Axial chest CT slice 61 of 114 (counted from the lowest slice); tube voltage 130 kVp, convolution kernel B31s; slices 3.00 mm thick, image width 316 mm.
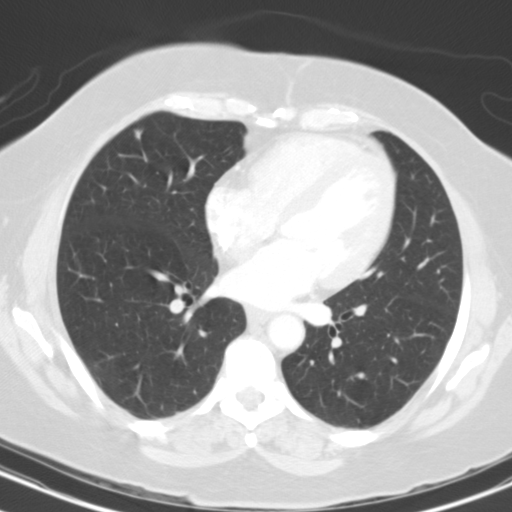
Two pulmonary nodules are outlined on this slice; from the image's left to its right: (1) Pulmonary nodule outlined by three of the four readers; box left=134, top=129, right=142, bottom=140 (the union of the readers' outlines on this slice); median longest diameter on this slice 7.2 mm (readers' outlines 6.6–7.2 mm). Ratings, median across the readers with their spread, for the whole nodule: median texture 3/5 (part-solid) (readers ranged 2/5 to 4/5); margin 3/5 at the median of three readers, spread 2/5 to 4/5; sphericity 3/5 (ovoid) at the median of three readers, spread 2/5 to 5/5 (round); calcification absent, all three readers agreeing; internal structure soft tissue, all three readers agreeing; subtlety 4/5 at the median of three readers, spread 3–5; malignancy likelihood 3/5 at the median of three readers, spread 2–4. (2) Pulmonary nodule at left=355, top=372, right=366, bottom=379 (box = the union of the readers' outlines on this slice), outlined by all four readers, three of them on this slice; median longest diameter on this slice 4.8 mm (readers' outlines 4.1–7.5 mm). Median ratings and the readers' spread, for the whole nodule: texture 5/5 (solid) from all four readers; margin 5/5 (circumscribed) at the median of four readers, spread 4/5 to 5/5 (circumscribed); sphericity 5/5 (round), all four readers agreeing; calcification solid calcification from all four readers; internal structure soft tissue from all four readers; subtlety 5/5 at the median of four readers, spread 4–5; malignancy likelihood 1/5 from all four readers. Scale key (1–5): texture non-solid→solid, margin indistinct→circumscribed, sphericity linear→round, subtlety extremely subtle→obvious, malignancy likelihood highly unlikely→highly suspicious of cancer. Box edges are in pixels from the top-left corner of the image.